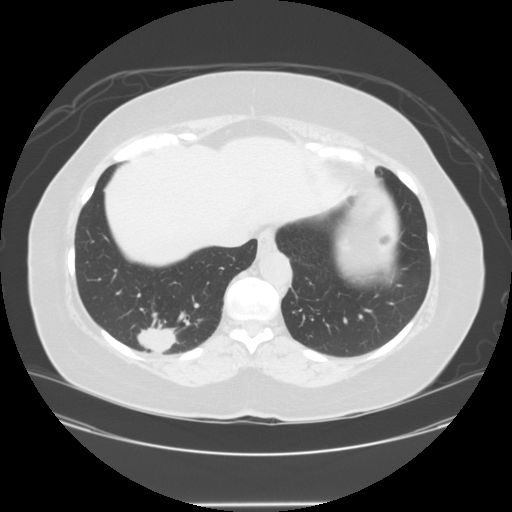
Chest CT, axial plane, 120 kVp, kernel STANDARD. Slice 54/150 from the bottom of the scan; thickness 2.50 mm; image width 420 mm.
Pulmonary nodule outlined by three of the four readers; box left=135, top=316, right=179, bottom=353 (the union of the readers' outlines on this slice); median longest diameter on this slice 35.4 mm (readers' outlines 31.6–41.2 mm). Median ratings and the readers' spread, for the whole nodule: texture 5/5 (solid) from all three readers; median margin 4/5 (readers ranged 2/5 to 4/5); median sphericity 4/5 (readers ranged 3/5 (ovoid) to 5/5 (round)); calcification absent from all three readers; internal structure soft tissue, all three readers agreeing; subtlety 5/5 from all three readers; malignancy likelihood 5/5 from all three readers. Scale key (1–5): texture non-solid→solid, margin indistinct→circumscribed, sphericity linear→round, subtlety extremely subtle→obvious, malignancy likelihood highly unlikely→highly suspicious of cancer. Box edges are in pixels from the top-left corner of the image.